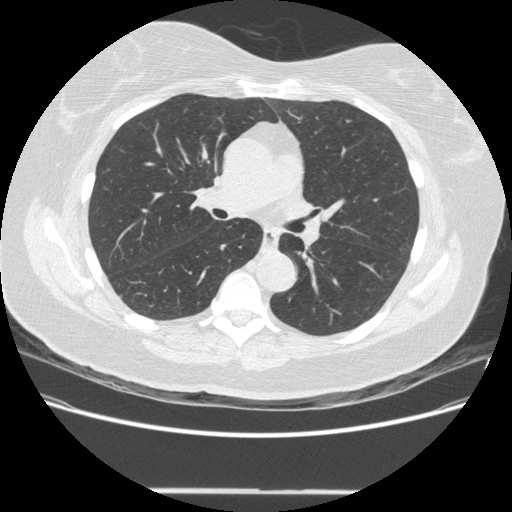
Axial slice 269 of 481 of a chest CT (slice 1 is the lowest), reconstructed with the STANDARD kernel at 120 kVp; 1.25 mm slice thickness and 380 mm image width.
No nodule of 3 mm or larger was outlined by any of the four readers on this slice.